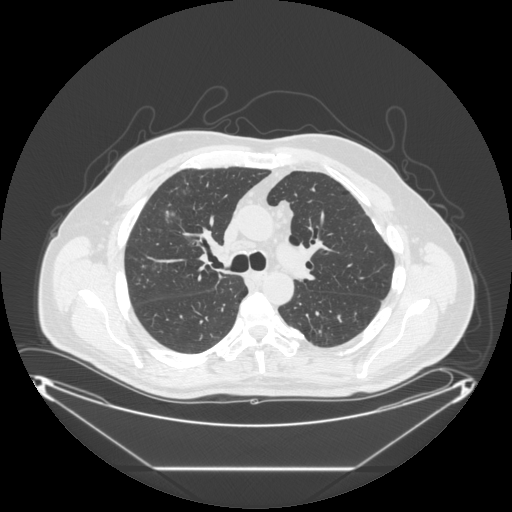
One axial slice (192 of 297, counting up from the lowest) of a chest CT acquired at 120 kVp with the STANDARD kernel; the image is 486 mm wide and the slice is 1.25 mm thick.
Pulmonary nodule, outlined by three of the four readers, two of them on this slice. Box on this slice left=165, top=210, right=175, bottom=223, the union of the readers' outlines on this slice; the two outlines give a longest diameter on this slice between 11.5 and 12.8 mm. Ratings across the readers, for the whole nodule: texture from 1/5 (non-solid) to 5/5 (solid) across the three readers; margin from 2/5 to 4/5 across the three readers; sphericity from 3/5 (ovoid) to 5/5 (round) across the three readers; calcification absent, all three readers agreeing; internal structure soft tissue, all three readers agreeing; subtlety rated between 1 and 5 out of 5 by the three readers; malignancy likelihood rated between 2 and 5 out of 5 by the three readers. Scale key (1–5): texture non-solid→solid, margin indistinct→circumscribed, sphericity linear→round, subtlety extremely subtle→obvious, malignancy likelihood highly unlikely→highly suspicious of cancer. Box edges are in pixels from the top-left corner of the image.